Axial slice 265 of 481 of a chest CT (slice 1 is the lowest), reconstructed with the STANDARD kernel at 120 kVp; 1.25 mm slice thickness and 340 mm image width.
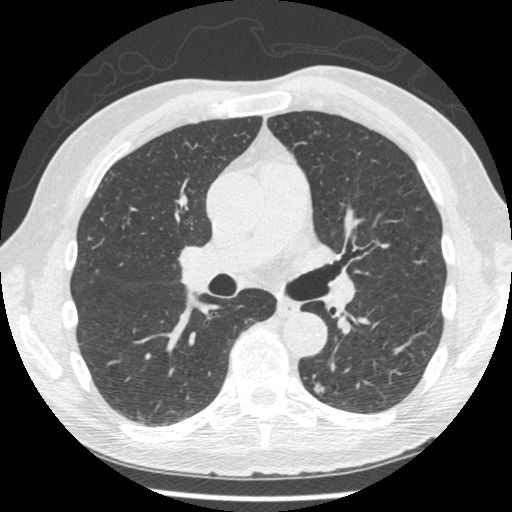
Pulmonary nodule outlined by three of the four readers; box left=313, top=382, right=325, bottom=394 (the union of the readers' outlines on this slice); longest diameter on this slice 8.5–9.2 mm across the three outlines. Ratings across the readers, for the whole nodule: texture from 2/5 to 4/5 across the three readers; margin from 2/5 to 4/5 across the three readers; sphericity from 2/5 to 4/5 across the three readers; calcification absent, all three readers agreeing; internal structure soft tissue, all three readers agreeing; subtlety 3–4/5 (the readers disagree); malignancy likelihood from 1/5 to 3/5 across the three readers. Scale key (1–5): texture non-solid→solid, margin indistinct→circumscribed, sphericity linear→round, subtlety extremely subtle→obvious, malignancy likelihood highly unlikely→highly suspicious of cancer. Box edges are in pixels from the top-left corner of the image.